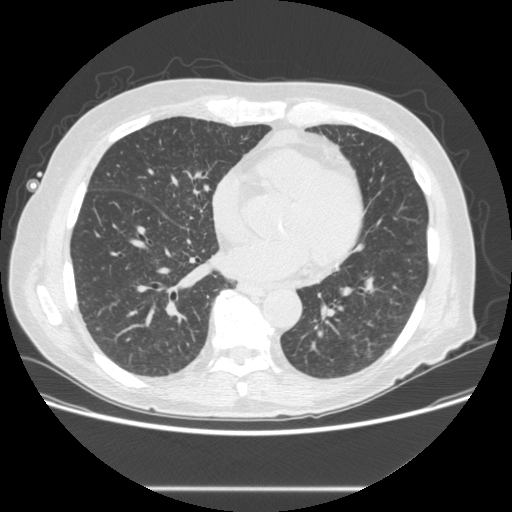
Chest CT, axial plane, 120 kVp, kernel STANDARD. Slice 124/273 from the bottom of the scan; thickness 1.25 mm; image width 379 mm.
No nodule of 3 mm or larger was outlined by any of the four readers on this slice.